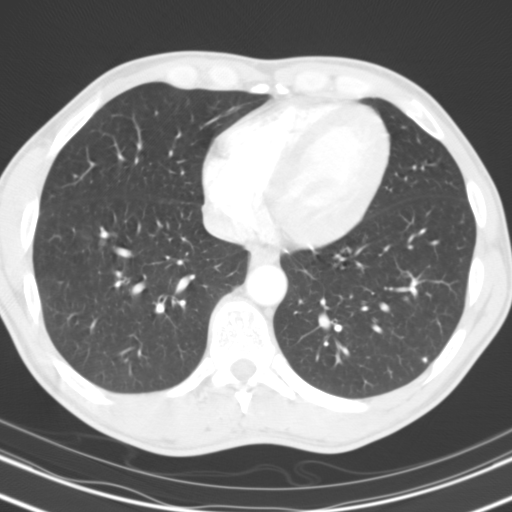
Axial chest CT slice 66 of 143 (counted from the lowest slice); tube voltage 130 kVp, convolution kernel B31s; slices 3.00 mm thick, image width 325 mm.
Pulmonary nodule, outlined by two of the four readers. Box on this slice left=423, top=357, right=427, bottom=362, the union of the readers' outlines on this slice; the two outlines give a longest diameter on this slice between 3.2 and 3.7 mm. The readers' ratings, as ranges where they differ, for the whole nodule: texture 5/5 (solid) from both readers; margin 5/5 (circumscribed) from both readers; sphericity from 4/5 to 5/5 (round) across the two readers; calcification solid calcification, both readers agreeing; internal structure soft tissue from both readers; subtlety from 3/5 to 5/5 across the two readers; malignancy likelihood 1/5 from both readers. Scale key (1–5): texture non-solid→solid, margin indistinct→circumscribed, sphericity linear→round, subtlety extremely subtle→obvious, malignancy likelihood highly unlikely→highly suspicious of cancer. Box edges are in pixels from the top-left corner of the image.